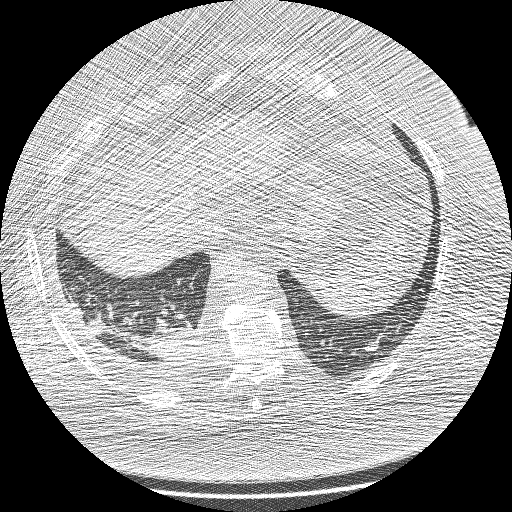
Chest CT, axial plane, 120 kVp, kernel BONE. Slice 58/208 from the bottom of the scan; thickness 1.25 mm; image width 370 mm.
Pulmonary nodule, outlined by all four readers, three of them on this slice. Box on this slice left=366, top=341, right=379, bottom=351, the union of the readers' outlines on this slice; median longest diameter on this slice 9.8 mm (readers' outlines 8.8–11.0 mm). Ratings, median across the readers with their spread, for the whole nodule: texture 5/5 (solid) from all four readers; margin 4/5 from all four readers; median sphericity 4.5/5 (readers ranged 3/5 (ovoid) to 5/5 (round)); calcification: absent (three), central calcification (one); internal structure soft tissue, all four readers agreeing; subtlety 4.5/5 at the median of four readers, spread 3–5; malignancy likelihood 3.5/5 at the median of four readers, spread 1–5. Scale key (1–5): texture non-solid→solid, margin indistinct→circumscribed, sphericity linear→round, subtlety extremely subtle→obvious, malignancy likelihood highly unlikely→highly suspicious of cancer. Box edges are in pixels from the top-left corner of the image.